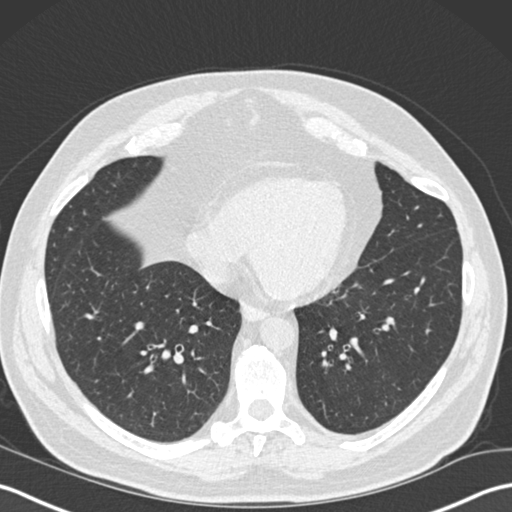
One axial slice (73 of 191, counting up from the lowest) of a chest CT acquired at 120 kVp with the B30f kernel; the image is 350 mm wide and the slice is 2.00 mm thick.
This slice carries no reader outline of a nodule 3 mm or larger.